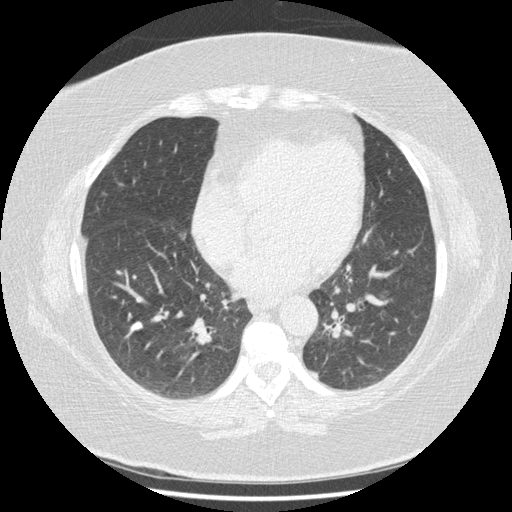
Slice 183/417 of a chest CT, counting up from the lowest; image width 360 mm, slice thickness 1.25 mm. Pulmonary nodule at left=130, top=321, right=143, bottom=331 (box = the union of the readers' outlines on this slice), outlined by all four readers; the four outlines give a longest diameter on this slice between 8.5 and 9.2 mm. The readers' ratings, as ranges where they differ, for the whole nodule: texture 5/5 (solid), all four readers agreeing; margin 5/5 (circumscribed) from all four readers; sphericity from 3/5 (ovoid) to 4/5 across the four readers; calcification: solid calcification (three), absent (one); internal structure soft tissue from all four readers; subtlety 5/5 from all four readers; malignancy likelihood 1/5 from all four readers. Scale key (1–5): texture non-solid→solid, margin indistinct→circumscribed, sphericity linear→round, subtlety extremely subtle→obvious, malignancy likelihood highly unlikely→highly suspicious of cancer. Box edges are in pixels from the top-left corner of the image.
Acquired at 120 kVp and reconstructed with the STANDARD kernel.